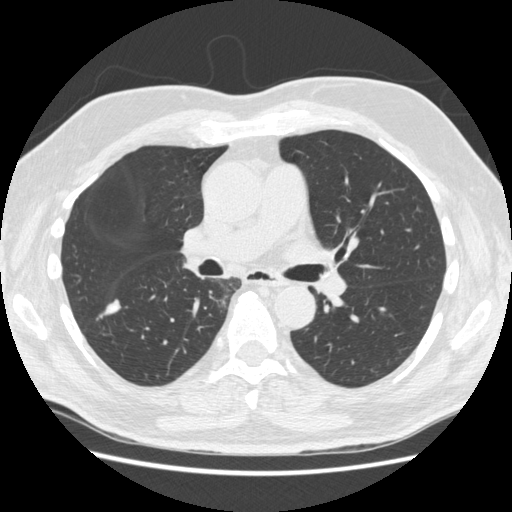
Slice 294/557 of a chest CT, counting up from the lowest; image width 360 mm, slice thickness 1.25 mm. Pulmonary nodule, outlined by all four readers. Box on this slice left=98, top=299, right=122, bottom=319, the union of the readers' outlines on this slice; longest diameter on this slice 16.7 mm on average over the four outlines (14.5–19.0 mm). Ratings, by the readers' most common answer with dissent counted, for the whole nodule: texture 5/5 (solid) by three of four readers; the rest gave 4/5 (one); margin 3/5 by two of four readers; the rest gave 4/5 (one), 5/5 (circumscribed) (one); sphericity 3/5 (ovoid) by three of four readers; the rest gave 2/5 (one); calcification absent, all four readers agreeing; internal structure soft tissue from all four readers; subtlety 5/5 by three of four readers; the rest gave 4/5 (one); malignancy likelihood 4/5 by two of four readers; the rest gave 2/5 (one), 5/5 (one). Scale key (1–5): texture non-solid→solid, margin indistinct→circumscribed, sphericity linear→round, subtlety extremely subtle→obvious, malignancy likelihood highly unlikely→highly suspicious of cancer. Box edges are in pixels from the top-left corner of the image.
Acquired at 120 kVp and reconstructed with the STANDARD kernel.